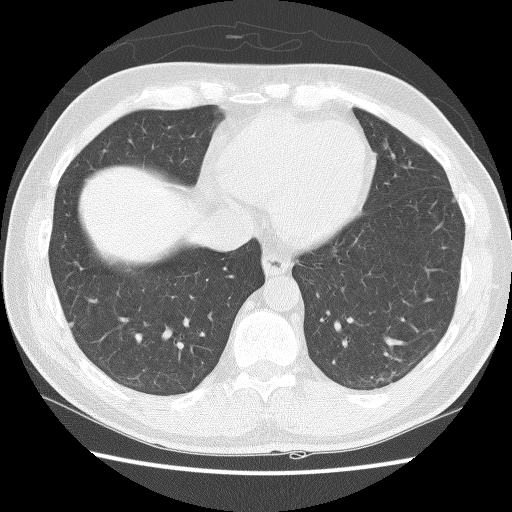
Axial slice 42 of 127 of a chest CT (slice 1 is the lowest), reconstructed with the BONE kernel at 140 kVp; 2.50 mm slice thickness and 340 mm image width.
Pulmonary nodule outlined by three of the four readers; box left=67, top=321, right=75, bottom=328 (the union of the readers' outlines on this slice); median longest diameter on this slice 4.8 mm (readers' outlines 3.8–5.7 mm). Ratings, median across the readers with their spread, for the whole nodule: texture 5/5 (solid), all three readers agreeing; margin 4/5 at the median of three readers, spread 4/5 to 5/5 (circumscribed); median sphericity 4/5 (readers ranged 3/5 (ovoid) to 4/5); calcification absent, all three readers agreeing; internal structure soft tissue from all three readers; median subtlety 3/5 (readers ranged 2–4); malignancy likelihood 2/5 at the median of three readers, spread 1–2. Scale key (1–5): texture non-solid→solid, margin indistinct→circumscribed, sphericity linear→round, subtlety extremely subtle→obvious, malignancy likelihood highly unlikely→highly suspicious of cancer. Box edges are in pixels from the top-left corner of the image.